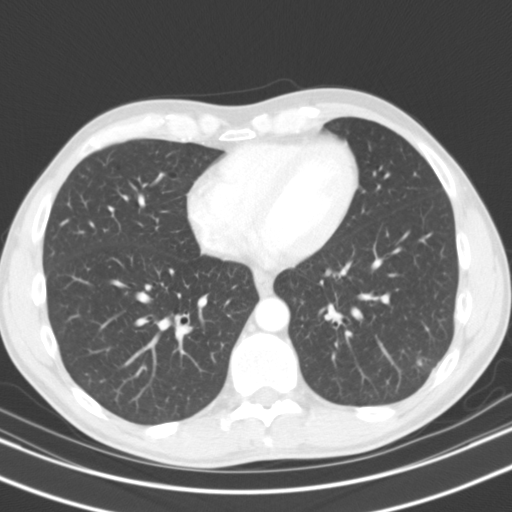
Chest CT, axial plane, 130 kVp, kernel B31s. Slice 45/119 from the bottom of the scan; thickness 3.00 mm; image width 333 mm.
Pulmonary nodule at left=416, top=358, right=422, bottom=366 (box = the union of the readers' outlines on this slice), outlined by all four readers; median longest diameter on this slice 5.4 mm (readers' outlines 2.9–6.1 mm). Median ratings and the readers' spread, for the whole nodule: median texture 5/5 (solid) (readers ranged 4/5 to 5/5 (solid)); margin 3.5/5 at the median of four readers, spread 3/5 to 5/5 (circumscribed); sphericity 3/5 (ovoid) at the median of four readers, spread 1/5 (linear) to 5/5 (round); calcification absent, all four readers agreeing; internal structure soft tissue from all four readers; subtlety 3.5/5 at the median of four readers, spread 3–4; malignancy likelihood 2.5/5 at the median of four readers, spread 2–3. Scale key (1–5): texture non-solid→solid, margin indistinct→circumscribed, sphericity linear→round, subtlety extremely subtle→obvious, malignancy likelihood highly unlikely→highly suspicious of cancer. Box edges are in pixels from the top-left corner of the image.